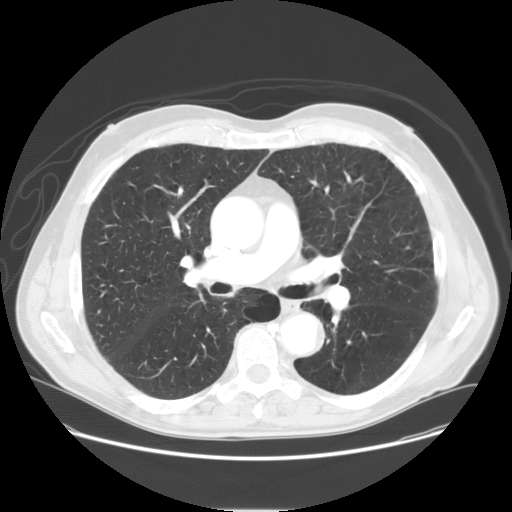
One axial slice (92 of 152, counting up from the lowest) of a chest CT acquired at 120 kVp with the STANDARD kernel; the image is 400 mm wide and the slice is 2.50 mm thick.
None of the four readers outlined a nodule of 3 mm or more on this slice.